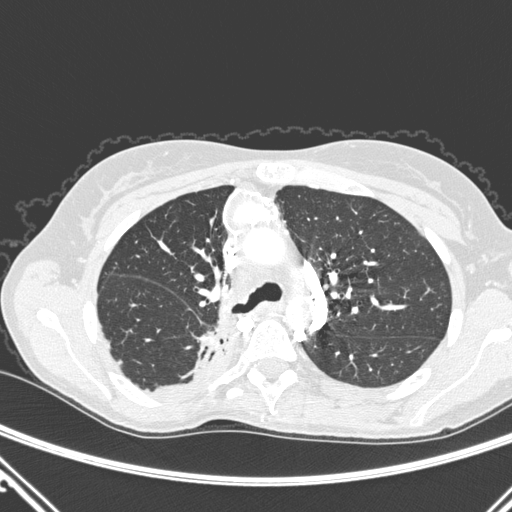
Chest CT, axial plane, 120 kVp, kernel D. Slice 184/290 from the bottom of the scan; thickness 1.00 mm; image width 339 mm.
This slice carries no reader outline of a nodule 3 mm or larger.